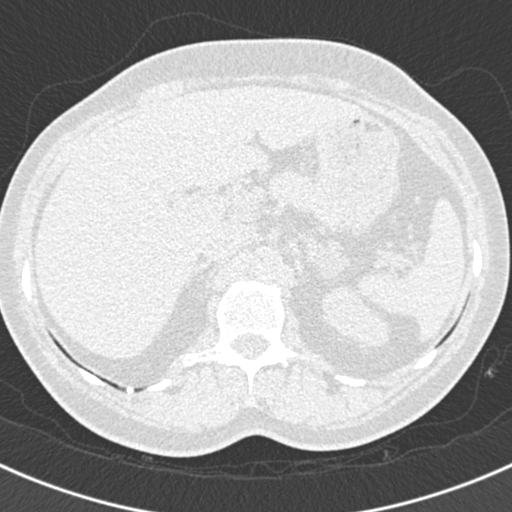
Slice 19/193 of a chest CT, counting up from the lowest; image width 310 mm, slice thickness 2.00 mm. Pulmonary nodule at left=127, top=387, right=133, bottom=393 (box = that reader's outline on this slice), outlined by one of the four readers; longest diameter on this slice 4.4 mm. That reader's ratings, for the whole nodule: texture 5/5 (solid); margin 5/5 (circumscribed); sphericity 5/5 (round); calcification solid calcification; internal structure soft tissue; subtlety 5/5; malignancy likelihood 1/5. Scale key (1–5): texture non-solid→solid, margin indistinct→circumscribed, sphericity linear→round, subtlety extremely subtle→obvious, malignancy likelihood highly unlikely→highly suspicious of cancer. Box edges are in pixels from the top-left corner of the image.
Acquired at 120 kVp and reconstructed with the B30f kernel.